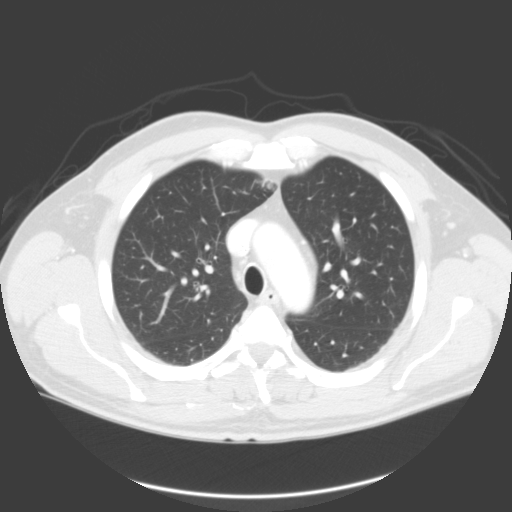
Axial slice 64 of 95 of a chest CT (slice 1 is the lowest), reconstructed with the B kernel at 120 kVp; 3.00 mm slice thickness and 384 mm image width.
Pulmonary nodule, outlined by all four readers, three of them on this slice. Box on this slice left=267, top=182, right=274, bottom=189, the union of the readers' outlines on this slice; median longest diameter on this slice 5.0 mm (readers' outlines 4.8–6.0 mm). Median ratings and the readers' spread, for the whole nodule: texture 3.5/5 at the median of four readers, spread 3/5 (part-solid) to 5/5 (solid); margin 3.5/5 at the median of four readers, spread 2/5 to 4/5; median sphericity 4/5 (readers ranged 3/5 (ovoid) to 4/5); calcification absent from all four readers; internal structure soft tissue from all four readers; subtlety 4.5/5 at the median of four readers, spread 4–5; median malignancy likelihood 4/5 (readers ranged 3–5). Scale key (1–5): texture non-solid→solid, margin indistinct→circumscribed, sphericity linear→round, subtlety extremely subtle→obvious, malignancy likelihood highly unlikely→highly suspicious of cancer. Box edges are in pixels from the top-left corner of the image.